One axial slice (98 of 183, counting up from the lowest) of a chest CT acquired at 135 kVp with the FC03 kernel; the image is 484 mm wide and the slice is 2.00 mm thick.
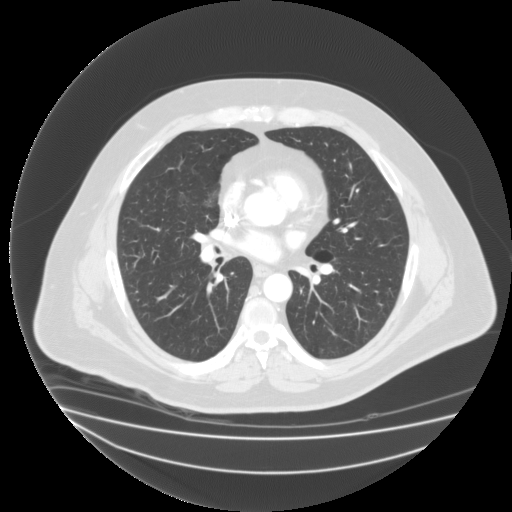
Two pulmonary nodules are outlined on this slice; from the image's left to its right: (1) Pulmonary nodule, outlined by two of the four readers. Box on this slice left=177, top=195, right=188, bottom=205, the union of the readers' outlines on this slice; longest diameter on this slice 8.5–10.8 mm across the two outlines. Ratings across the readers, for the whole nodule: texture 1/5 (non-solid) from both readers; margin 1/5 (indistinct), both readers agreeing; sphericity 4/5 from both readers; calcification absent from both readers; internal structure split among the readers: soft tissue (one), fluid (one); subtlety from 2/5 to 4/5 across the two readers; malignancy likelihood 3/5, both readers agreeing. (2) Pulmonary nodule at left=202, top=189, right=219, bottom=208 (box = the union of the readers' outlines on this slice), outlined by three of the four readers; the three outlines give a longest diameter on this slice between 20.1 and 21.4 mm. The readers' ratings, as ranges where they differ, for the whole nodule: texture 1/5 (non-solid) from all three readers; margin from 2/5 to 3/5 across the three readers; sphericity from 3/5 (ovoid) to 4/5 across the three readers; calcification absent, all three readers agreeing; internal structure: soft tissue (two), fluid (one); subtlety rated between 2 and 5 out of 5 by the three readers; malignancy likelihood rated between 3 and 4 out of 5 by the three readers. Scale key (1–5): texture non-solid→solid, margin indistinct→circumscribed, sphericity linear→round, subtlety extremely subtle→obvious, malignancy likelihood highly unlikely→highly suspicious of cancer. Box edges are in pixels from the top-left corner of the image.